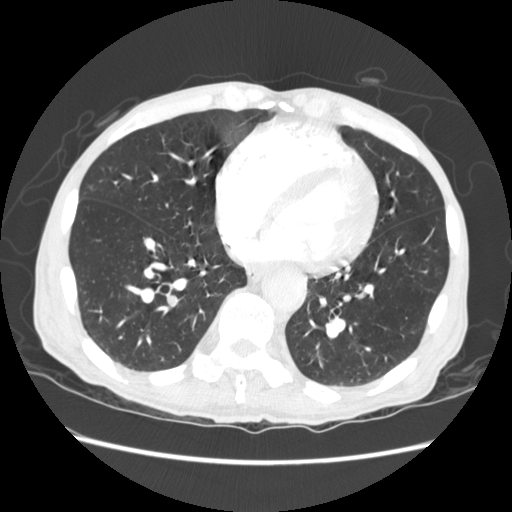
Axial chest CT slice 79 of 248 (counted from the lowest slice); 1.25 mm thick, image width 360 mm. No nodule of 3 mm or larger was outlined by any of the four readers on this slice.
Scan settings: 120 kVp, STANDARD reconstruction kernel.